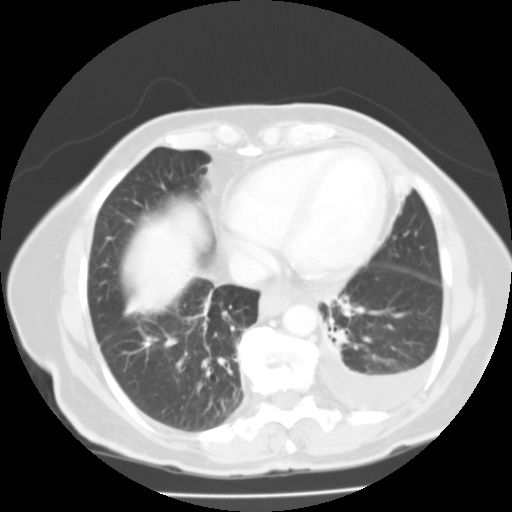
This is axial slice 54 of 119 (slice 1 is the lowest) of a chest CT; the image is 328 mm wide and the slice is 3.00 mm thick. Pulmonary nodule, outlined by one of the four readers. Box on this slice left=394, top=177, right=412, bottom=201, that reader's outline on this slice; longest diameter on this slice 16.0 mm. Ratings by that reader, for the whole nodule: texture 5/5 (solid); margin 4/5; sphericity 4/5; calcification absent; internal structure soft tissue; subtlety 4/5; malignancy likelihood 4/5. Scale key (1–5): texture non-solid→solid, margin indistinct→circumscribed, sphericity linear→round, subtlety extremely subtle→obvious, malignancy likelihood highly unlikely→highly suspicious of cancer. Box edges are in pixels from the top-left corner of the image.
Acquired at 135 kVp and reconstructed with the FC01 kernel.